Axial chest CT slice 62 of 101 (counted from the lowest slice); tube voltage 120 kVp, convolution kernel B31f; slices 3.00 mm thick, image width 325 mm.
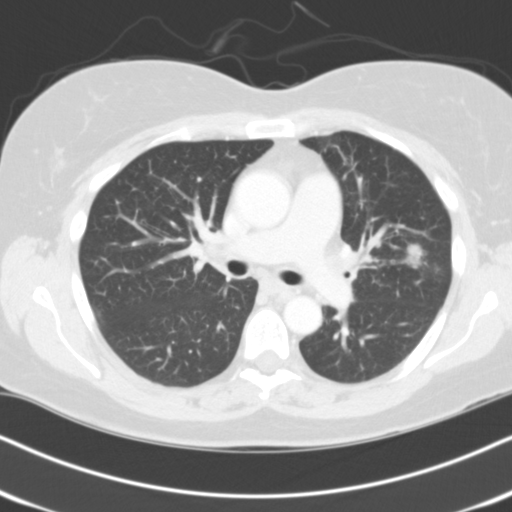
Pulmonary nodule outlined by all four readers; box left=403, top=243, right=423, bottom=270 (the union of the readers' outlines on this slice); median longest diameter on this slice 15.4 mm (readers' outlines 10.2–17.7 mm). Median ratings and the readers' spread, for the whole nodule: median texture 4/5 (readers ranged 3/5 (part-solid) to 5/5 (solid)); margin 2/5 at the median of four readers, spread 1/5 (indistinct) to 5/5 (circumscribed); median sphericity 4/5 (readers ranged 3/5 (ovoid) to 4/5); calcification absent, all four readers agreeing; internal structure soft tissue, all four readers agreeing; subtlety 4.5/5 at the median of four readers, spread 2–5; median malignancy likelihood 3.5/5 (readers ranged 2–4). Scale key (1–5): texture non-solid→solid, margin indistinct→circumscribed, sphericity linear→round, subtlety extremely subtle→obvious, malignancy likelihood highly unlikely→highly suspicious of cancer. Box edges are in pixels from the top-left corner of the image.